Axial chest CT slice 246 of 290 (counted from the lowest slice); tube voltage 120 kVp, convolution kernel D; slices 1.00 mm thick, image width 339 mm.
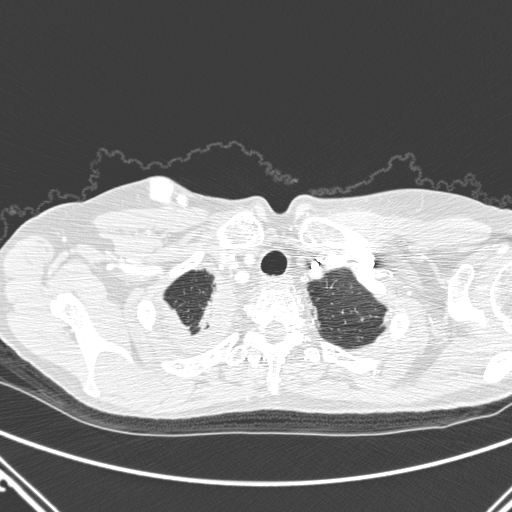
Pulmonary nodule, outlined by three of the four readers, two of them on this slice. Box on this slice left=359, top=317, right=364, bottom=321, the union of the readers' outlines on this slice; median longest diameter on this slice 2.4 mm (readers' outlines 0.9–3.9 mm). Median ratings and the readers' spread, for the whole nodule: texture 5/5 (solid) from all three readers; margin 5/5 (circumscribed) from all three readers; sphericity 5/5 (round), all three readers agreeing; calcification absent, all three readers agreeing; internal structure soft tissue, all three readers agreeing; median subtlety 4/5 (readers ranged 4–5); median malignancy likelihood 2/5 (readers ranged 2–3). Scale key (1–5): texture non-solid→solid, margin indistinct→circumscribed, sphericity linear→round, subtlety extremely subtle→obvious, malignancy likelihood highly unlikely→highly suspicious of cancer. Box edges are in pixels from the top-left corner of the image.